Axial chest CT slice 61 of 119 (counted from the lowest slice); tube voltage 135 kVp, convolution kernel FC01; slices 3.00 mm thick, image width 311 mm.
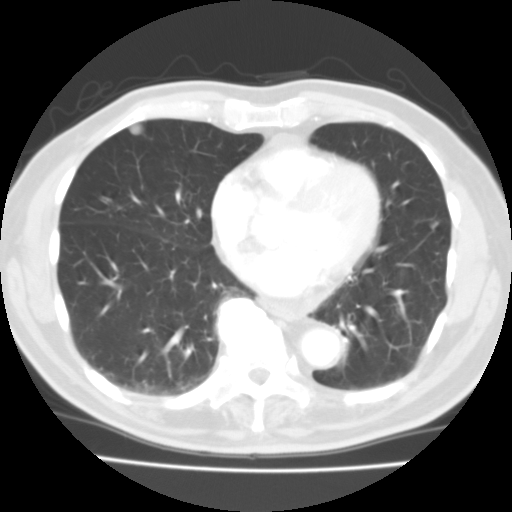
Pulmonary nodule at left=129, top=123, right=145, bottom=136 (box = the union of the readers' outlines on this slice), outlined by all four readers; median longest diameter on this slice 9.6 mm (readers' outlines 7.4–10.9 mm). Ratings, median across the readers with their spread, for the whole nodule: texture 5/5 (solid) from all four readers; margin 5/5 (circumscribed) from all four readers; median sphericity 3.5/5 (readers ranged 2/5 to 4/5); calcification absent from all four readers; internal structure soft tissue from all four readers; subtlety 5/5, all four readers agreeing; malignancy likelihood 3.5/5 at the median of four readers, spread 2–4. Scale key (1–5): texture non-solid→solid, margin indistinct→circumscribed, sphericity linear→round, subtlety extremely subtle→obvious, malignancy likelihood highly unlikely→highly suspicious of cancer. Box edges are in pixels from the top-left corner of the image.